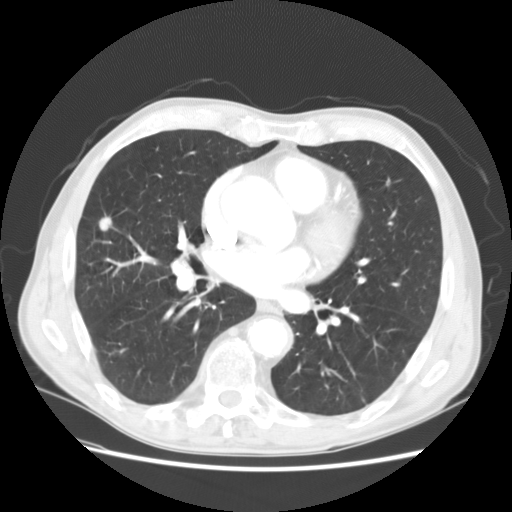
Axial slice 75 of 147 of a chest CT (slice 1 is the lowest), reconstructed with the STANDARD kernel at 120 kVp; 2.50 mm slice thickness and 360 mm image width.
Pulmonary nodule at left=98, top=214, right=113, bottom=231 (box = the union of the readers' outlines on this slice), outlined by all four readers; median longest diameter on this slice 11.5 mm (readers' outlines 11.1–12.3 mm). Median ratings and the readers' spread, for the whole nodule: median texture 5/5 (solid) (readers ranged 4/5 to 5/5 (solid)); margin 4/5 at the median of four readers, spread 4/5 to 5/5 (circumscribed); median sphericity 4/5 (readers ranged 4/5 to 5/5 (round)); calcification absent, all four readers agreeing; internal structure soft tissue, all four readers agreeing; subtlety 4/5 at the median of four readers, spread 3–5; malignancy likelihood 3/5 at the median of four readers, spread 2–4. Scale key (1–5): texture non-solid→solid, margin indistinct→circumscribed, sphericity linear→round, subtlety extremely subtle→obvious, malignancy likelihood highly unlikely→highly suspicious of cancer. Box edges are in pixels from the top-left corner of the image.